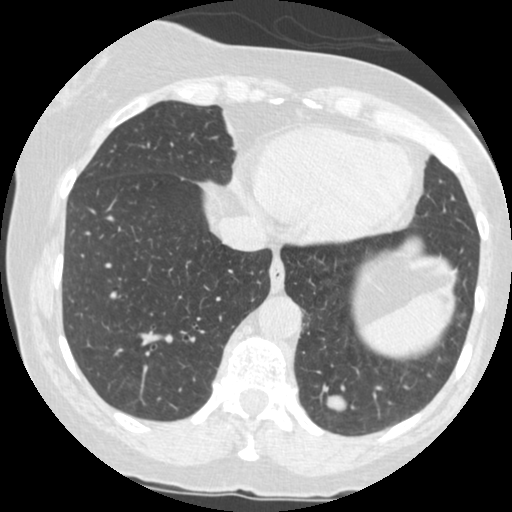
Axial slice 125 of 484 of a chest CT (slice 1 is the lowest), reconstructed with the STANDARD kernel at 120 kVp; 1.25 mm slice thickness and 300 mm image width.
Pulmonary nodule at left=326, top=395, right=349, bottom=413 (box = the union of the readers' outlines on this slice), outlined by all four readers; longest diameter on this slice 12.9 mm on average over the four outlines (11.6–15.2 mm). The readers' prevailing ratings and who disagreed, for the whole nodule: texture 5/5 (solid), all four readers agreeing; margin 5/5 (circumscribed), all four readers agreeing; sphericity 4/5 by two of four readers; the rest gave 3/5 (ovoid) (one), 5/5 (round) (one); calcification absent from all four readers; internal structure soft tissue from all four readers; subtlety 5/5, all four readers agreeing; malignancy likelihood 5/5 by two of four readers; the rest gave 2/5 (one), 3/5 (one). Scale key (1–5): texture non-solid→solid, margin indistinct→circumscribed, sphericity linear→round, subtlety extremely subtle→obvious, malignancy likelihood highly unlikely→highly suspicious of cancer. Box edges are in pixels from the top-left corner of the image.